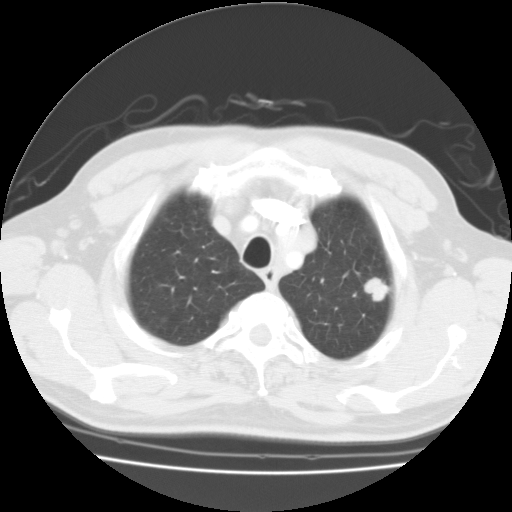
This is axial slice 95 of 114 (slice 1 is the lowest) of a chest CT; the image is 364 mm wide and the slice is 3.00 mm thick. Pulmonary nodule outlined by all four readers; box left=362, top=276, right=391, bottom=303 (the union of the readers' outlines on this slice); the four outlines give a longest diameter on this slice between 17.3 and 21.0 mm. Ratings across the readers, for the whole nodule: texture from 4/5 to 5/5 (solid) across the four readers; margin from 3/5 to 5/5 (circumscribed) across the four readers; sphericity from 4/5 to 5/5 (round) across the four readers; calcification absent from all four readers; internal structure soft tissue from all four readers; subtlety 5/5, all four readers agreeing; malignancy likelihood 4–5/5 (the readers disagree). Scale key (1–5): texture non-solid→solid, margin indistinct→circumscribed, sphericity linear→round, subtlety extremely subtle→obvious, malignancy likelihood highly unlikely→highly suspicious of cancer. Box edges are in pixels from the top-left corner of the image.
Scan settings: 135 kVp, FC01 reconstruction kernel.